Axial chest CT slice 269 of 605 (counted from the lowest slice); tube voltage 120 kVp, convolution kernel STANDARD; slices 1.25 mm thick, image width 360 mm.
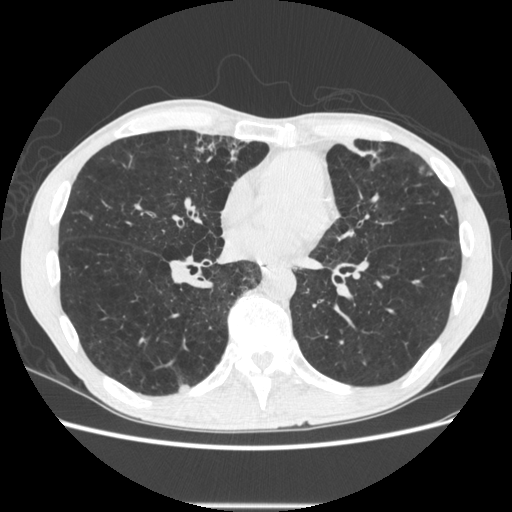
Pulmonary nodule outlined by two of the four readers; box left=178, top=384, right=190, bottom=393 (the union of the readers' outlines on this slice); median longest diameter on this slice 8.7 mm (readers' outlines 8.0–9.4 mm). Median ratings and the readers' spread, for the whole nodule: texture 5/5 (solid), both readers agreeing; margin 5/5 (circumscribed), both readers agreeing; sphericity 3.5/5 at the median of two readers, spread 3/5 (ovoid) to 4/5; calcification absent, both readers agreeing; internal structure soft tissue, both readers agreeing; subtlety 4/5 from both readers; malignancy likelihood 3/5, both readers agreeing. Scale key (1–5): texture non-solid→solid, margin indistinct→circumscribed, sphericity linear→round, subtlety extremely subtle→obvious, malignancy likelihood highly unlikely→highly suspicious of cancer. Box edges are in pixels from the top-left corner of the image.